Chest CT, axial plane, 120 kVp, kernel BONE. Slice 119/162 from the bottom of the scan; thickness 1.25 mm; image width 360 mm.
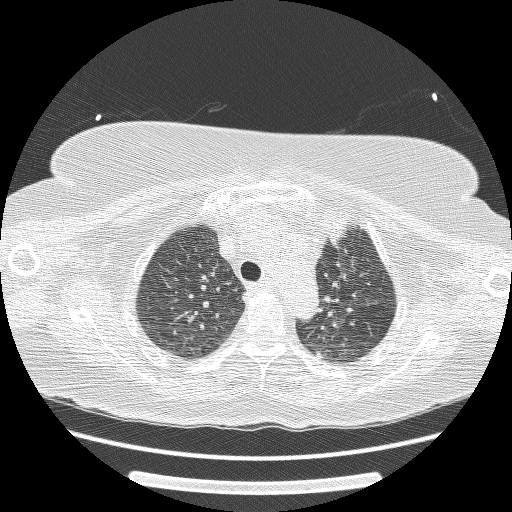
Pulmonary nodule, outlined by two of the four readers. Box on this slice left=316, top=352, right=322, bottom=359, the union of the readers' outlines on this slice; longest diameter on this slice 4.3 mm on average over the two outlines (3.5–5.1 mm). Ratings, by the readers' most common answer with dissent counted, for the whole nodule: texture 5/5 (solid) from both readers; margin split among the readers: 3/5 (one), 4/5 (one); sphericity 4/5 from both readers; calcification absent from both readers; internal structure soft tissue, both readers agreeing; subtlety split among the readers: 3/5 (one), 4/5 (one); malignancy likelihood 2/5, both readers agreeing. Scale key (1–5): texture non-solid→solid, margin indistinct→circumscribed, sphericity linear→round, subtlety extremely subtle→obvious, malignancy likelihood highly unlikely→highly suspicious of cancer. Box edges are in pixels from the top-left corner of the image.